Chest CT, axial plane, 120 kVp, kernel STANDARD. Slice 55/156 from the bottom of the scan; thickness 2.50 mm; image width 330 mm.
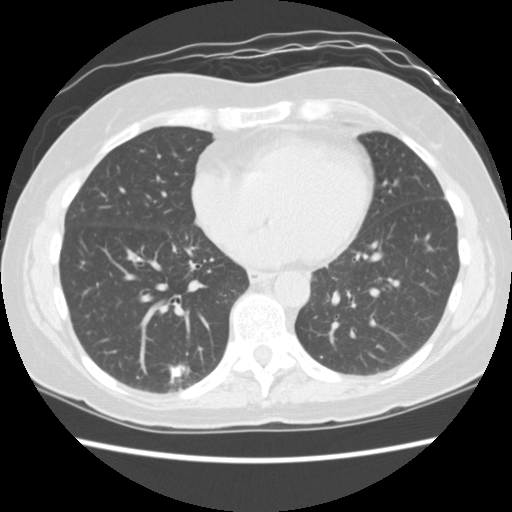
Pulmonary nodule at left=169, top=361, right=189, bottom=383 (box = the union of the readers' outlines on this slice), outlined by all four readers; median longest diameter on this slice 10.2 mm (readers' outlines 7.2–17.5 mm). Median ratings and the readers' spread, for the whole nodule: texture 5/5 (solid) from all four readers; margin 4.5/5 at the median of four readers, spread 4/5 to 5/5 (circumscribed); sphericity 3.5/5 at the median of four readers, spread 3/5 (ovoid) to 5/5 (round); calcification: solid calcification (three), absent (one); internal structure soft tissue, all four readers agreeing; subtlety 5/5 from all four readers; median malignancy likelihood 1/5 (readers ranged 1–5). Scale key (1–5): texture non-solid→solid, margin indistinct→circumscribed, sphericity linear→round, subtlety extremely subtle→obvious, malignancy likelihood highly unlikely→highly suspicious of cancer. Box edges are in pixels from the top-left corner of the image.